Axial chest CT slice 181 of 208 (counted from the lowest slice); tube voltage 120 kVp, convolution kernel BONE; slices 1.25 mm thick, image width 263 mm.
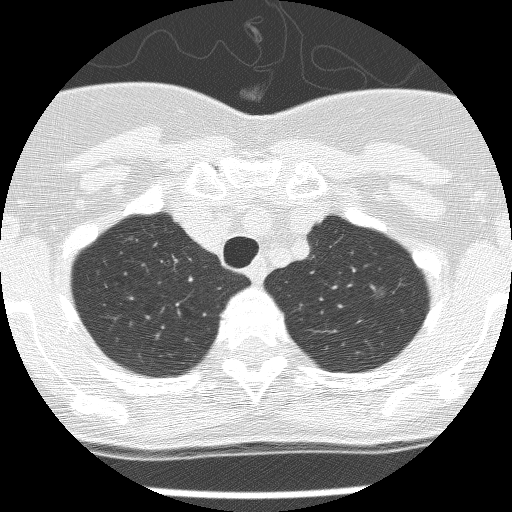
Pulmonary nodule outlined by one of the four readers; box left=377, top=287, right=385, bottom=296 (that reader's outline on this slice); longest diameter on this slice 5.3 mm. Ratings by that reader, for the whole nodule: texture 1/5 (non-solid); margin 3/5; sphericity 3/5 (ovoid); calcification absent; internal structure soft tissue; subtlety 1/5; malignancy likelihood 3/5. Scale key (1–5): texture non-solid→solid, margin indistinct→circumscribed, sphericity linear→round, subtlety extremely subtle→obvious, malignancy likelihood highly unlikely→highly suspicious of cancer. Box edges are in pixels from the top-left corner of the image.